Axial chest CT slice 301 of 503 (counted from the lowest slice); tube voltage 120 kVp, convolution kernel STANDARD; slices 1.25 mm thick, image width 380 mm.
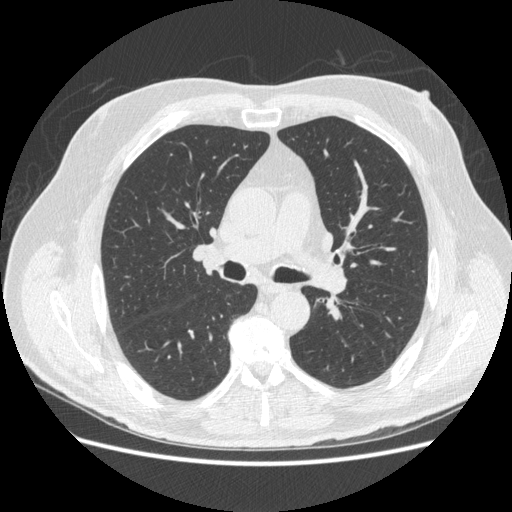
Pulmonary nodule outlined by all four readers, two of them on this slice; box left=188, top=330, right=191, bottom=332 (the union of the readers' outlines on this slice); longest diameter on this slice 1.0–2.3 mm across the two outlines. The readers' ratings, as ranges where they differ, for the whole nodule: texture 5/5 (solid) from all four readers; margin 5/5 (circumscribed) from all four readers; sphericity from 3/5 (ovoid) to 5/5 (round) across the four readers; calcification solid calcification, all four readers agreeing; internal structure soft tissue from all four readers; subtlety rated between 4 and 5 out of 5 by the four readers; malignancy likelihood 1/5, all four readers agreeing. Scale key (1–5): texture non-solid→solid, margin indistinct→circumscribed, sphericity linear→round, subtlety extremely subtle→obvious, malignancy likelihood highly unlikely→highly suspicious of cancer. Box edges are in pixels from the top-left corner of the image.